One axial slice (68 of 113, counting up from the lowest) of a chest CT acquired at 120 kVp with the STANDARD kernel; the image is 360 mm wide and the slice is 2.50 mm thick.
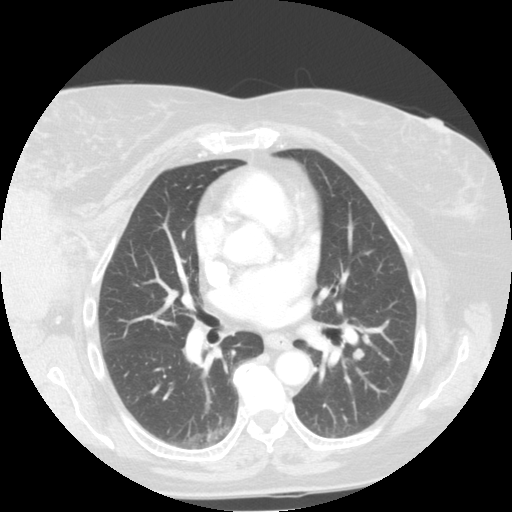
Pulmonary nodule, outlined by all four readers. Box on this slice left=353, top=348, right=365, bottom=362, the union of the readers' outlines on this slice; longest diameter on this slice 7.6–10.7 mm across the four outlines. Ratings across the readers, for the whole nodule: texture 5/5 (solid), all four readers agreeing; margin from 4/5 to 5/5 (circumscribed) across the four readers; sphericity from 4/5 to 5/5 (round) across the four readers; calcification absent from all four readers; internal structure soft tissue from all four readers; subtlety rated between 3 and 4 out of 5 by the four readers; malignancy likelihood from 2/5 to 5/5 across the four readers. Scale key (1–5): texture non-solid→solid, margin indistinct→circumscribed, sphericity linear→round, subtlety extremely subtle→obvious, malignancy likelihood highly unlikely→highly suspicious of cancer. Box edges are in pixels from the top-left corner of the image.